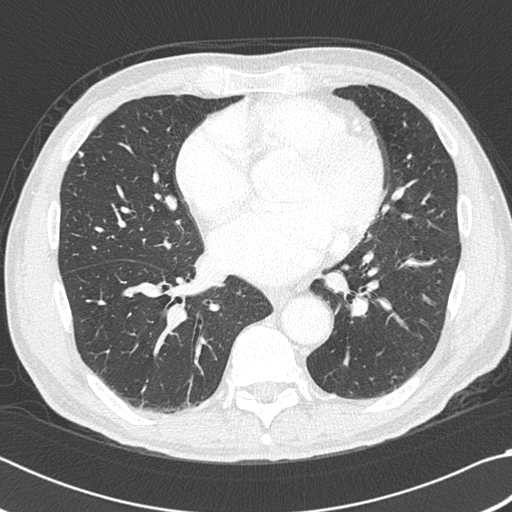
One axial slice (185 of 383, counting up from the lowest) of a chest CT acquired at 120 kVp with the B45f kernel; the image is 340 mm wide and the slice is 1.00 mm thick.
Pulmonary nodule, outlined by three of the four readers. Box on this slice left=78, top=151, right=84, bottom=158, the union of the readers' outlines on this slice; median longest diameter on this slice 4.5 mm (readers' outlines 3.9–5.4 mm). Median ratings and the readers' spread, for the whole nodule: texture 5/5 (solid) from all three readers; margin 5/5 (circumscribed) at the median of three readers, spread 4/5 to 5/5 (circumscribed); median sphericity 4/5 (readers ranged 3/5 (ovoid) to 4/5); calcification absent, all three readers agreeing; internal structure soft tissue, all three readers agreeing; median subtlety 4/5 (readers ranged 2–4); malignancy likelihood 2/5 at the median of three readers, spread 1–3. Scale key (1–5): texture non-solid→solid, margin indistinct→circumscribed, sphericity linear→round, subtlety extremely subtle→obvious, malignancy likelihood highly unlikely→highly suspicious of cancer. Box edges are in pixels from the top-left corner of the image.